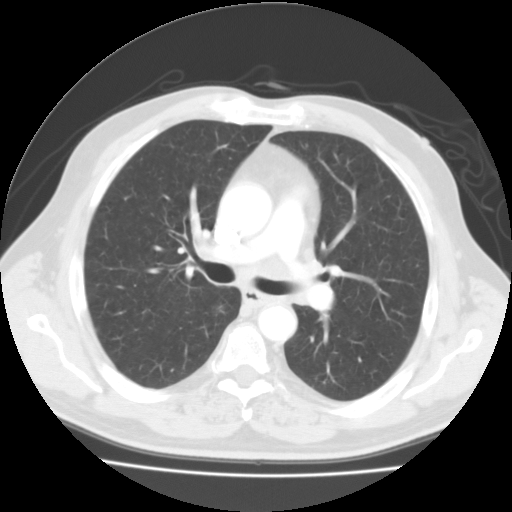
Slice 72/114 of a chest CT, counting up from the lowest; image width 364 mm, slice thickness 3.00 mm. Pulmonary nodule outlined by one of the four readers; box left=213, top=303, right=225, bottom=316 (that reader's outline on this slice); longest diameter on this slice 10.2 mm. Ratings by that reader, for the whole nodule: texture 1/5 (non-solid); margin 1/5 (indistinct); sphericity 5/5 (round); calcification absent; internal structure soft tissue; subtlety 1/5; malignancy likelihood 3/5. Scale key (1–5): texture non-solid→solid, margin indistinct→circumscribed, sphericity linear→round, subtlety extremely subtle→obvious, malignancy likelihood highly unlikely→highly suspicious of cancer. Box edges are in pixels from the top-left corner of the image.
Scan settings: 135 kVp, FC01 reconstruction kernel.